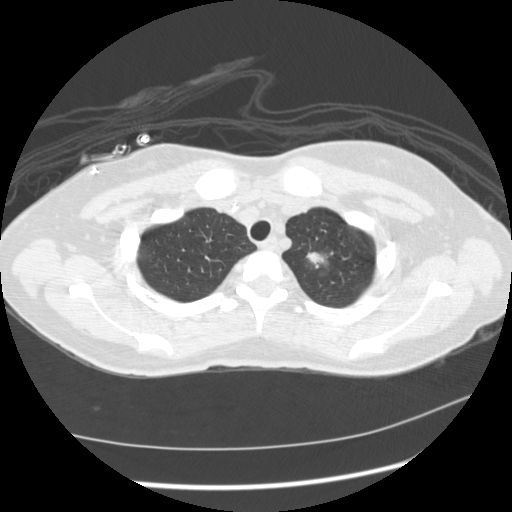
Axial chest CT slice 174 of 209 (counted from the lowest slice); tube voltage 120 kVp, convolution kernel STANDARD; slices 1.25 mm thick, image width 355 mm.
Pulmonary nodule, outlined by all four readers. Box on this slice left=304, top=251, right=329, bottom=272, the union of the readers' outlines on this slice; median longest diameter on this slice 15.7 mm (readers' outlines 14.3–18.9 mm). Ratings, median across the readers with their spread, for the whole nodule: median texture 4/5 (readers ranged 4/5 to 5/5 (solid)); margin 3.5/5 at the median of four readers, spread 3/5 to 4/5; sphericity 3.5/5 at the median of four readers, spread 2/5 to 5/5 (round); calcification absent, all four readers agreeing; internal structure soft tissue from all four readers; subtlety 5/5 from all four readers; malignancy likelihood 4.5/5 at the median of four readers, spread 3–5. Scale key (1–5): texture non-solid→solid, margin indistinct→circumscribed, sphericity linear→round, subtlety extremely subtle→obvious, malignancy likelihood highly unlikely→highly suspicious of cancer. Box edges are in pixels from the top-left corner of the image.